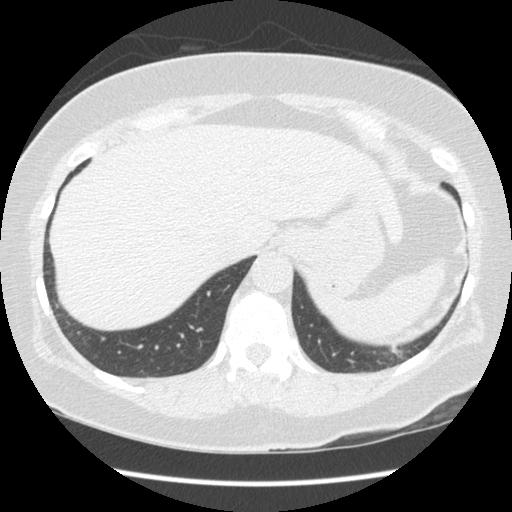
Axial slice 29 of 154 of a chest CT (slice 1 is the lowest), reconstructed with the STANDARD kernel at 120 kVp; 2.50 mm slice thickness and 330 mm image width.
Pulmonary nodule outlined by one of the four readers; box left=390, top=348, right=402, bottom=358 (that reader's outline on this slice); longest diameter on this slice 9.7 mm. Ratings by that reader, for the whole nodule: texture 3/5 (part-solid); margin 3/5; sphericity 4/5; calcification absent; internal structure soft tissue; subtlety 4/5; malignancy likelihood 1/5. Scale key (1–5): texture non-solid→solid, margin indistinct→circumscribed, sphericity linear→round, subtlety extremely subtle→obvious, malignancy likelihood highly unlikely→highly suspicious of cancer. Box edges are in pixels from the top-left corner of the image.